Chest CT, axial plane, 120 kVp, kernel STANDARD. Slice 304/490 from the bottom of the scan; thickness 1.25 mm; image width 280 mm.
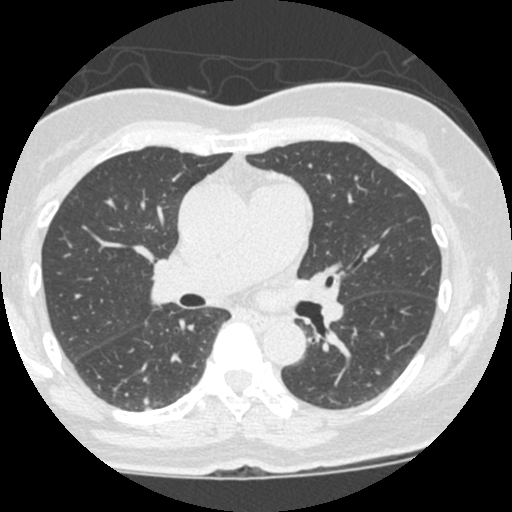
Pulmonary nodule, outlined by all four readers. Box on this slice left=142, top=397, right=150, bottom=406, the union of the readers' outlines on this slice; longest diameter on this slice 4.2–4.9 mm across the four outlines. Ratings across the readers, for the whole nodule: texture 5/5 (solid), all four readers agreeing; margin from 3/5 to 5/5 (circumscribed) across the four readers; sphericity from 3/5 (ovoid) to 5/5 (round) across the four readers; calcification absent from all four readers; internal structure soft tissue, all four readers agreeing; subtlety 3–4/5 (the readers disagree); malignancy likelihood from 2/5 to 3/5 across the four readers. Scale key (1–5): texture non-solid→solid, margin indistinct→circumscribed, sphericity linear→round, subtlety extremely subtle→obvious, malignancy likelihood highly unlikely→highly suspicious of cancer. Box edges are in pixels from the top-left corner of the image.